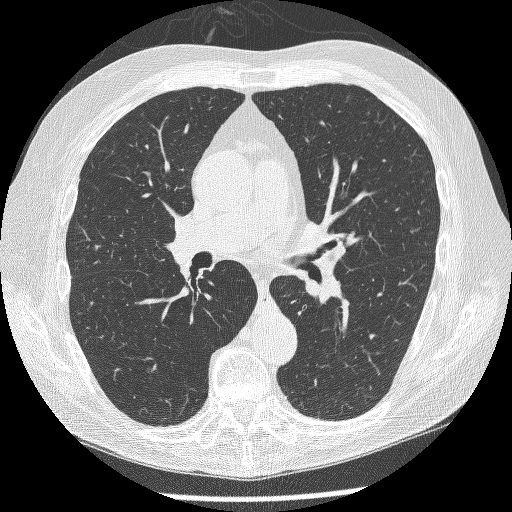
Slice 158/250 of a chest CT, counting up from the lowest; image width 335 mm, slice thickness 1.25 mm. This slice carries no reader outline of a nodule 3 mm or larger.
Scan settings: 120 kVp, BONE reconstruction kernel.